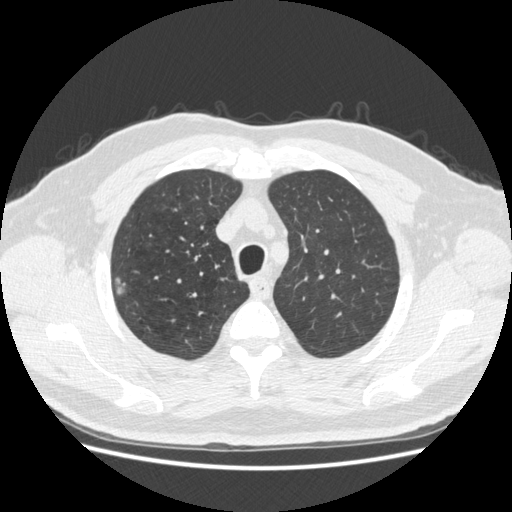
Chest CT, axial plane, 120 kVp, kernel STANDARD. Slice 369/465 from the bottom of the scan; thickness 1.25 mm; image width 360 mm.
Pulmonary nodule outlined by all four readers, three of them on this slice; box left=114, top=276, right=127, bottom=296 (the union of the readers' outlines on this slice); longest diameter on this slice 12.8 mm on average over the three outlines (12.0–14.2 mm). Ratings, by the readers' most common answer with dissent counted, for the whole nodule: texture 5/5 (solid) from all four readers; most readers (three of four) put margin at 5/5 (circumscribed), others 4/5 (one); sphericity 3/5 (ovoid) by two of four readers; the rest gave 4/5 (one), 5/5 (round) (one); calcification absent from all four readers; internal structure soft tissue from all four readers; subtlety 5/5 by three of four readers; the rest gave 4/5 (one); malignancy likelihood 5/5 by two of four readers; the rest gave 2/5 (one), 3/5 (one). Scale key (1–5): texture non-solid→solid, margin indistinct→circumscribed, sphericity linear→round, subtlety extremely subtle→obvious, malignancy likelihood highly unlikely→highly suspicious of cancer. Box edges are in pixels from the top-left corner of the image.